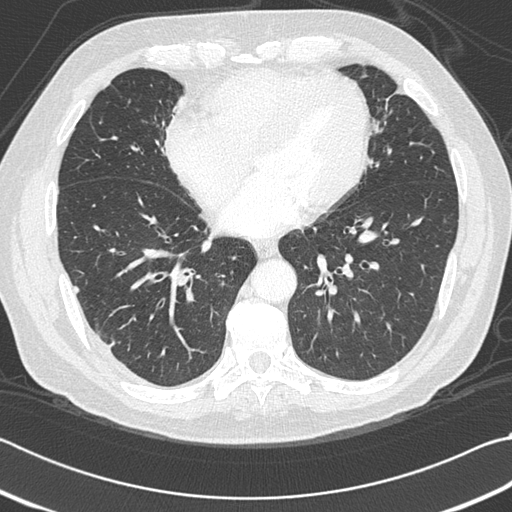
Axial slice 132 of 312 of a chest CT (slice 1 is the lowest), reconstructed with the B45f kernel at 120 kVp; 1.00 mm slice thickness and 340 mm image width.
Pulmonary nodule, outlined by one of the four readers. Box on this slice left=73, top=285, right=79, bottom=294, that reader's outline on this slice; longest diameter on this slice 6.3 mm. That reader's ratings, for the whole nodule: texture 5/5 (solid); margin 5/5 (circumscribed); sphericity 4/5; calcification absent; internal structure soft tissue; subtlety 4/5; malignancy likelihood 2/5. Scale key (1–5): texture non-solid→solid, margin indistinct→circumscribed, sphericity linear→round, subtlety extremely subtle→obvious, malignancy likelihood highly unlikely→highly suspicious of cancer. Box edges are in pixels from the top-left corner of the image.